Chest CT, axial plane, 120 kVp, kernel STANDARD. Slice 158/225 from the bottom of the scan; thickness 1.25 mm; image width 424 mm.
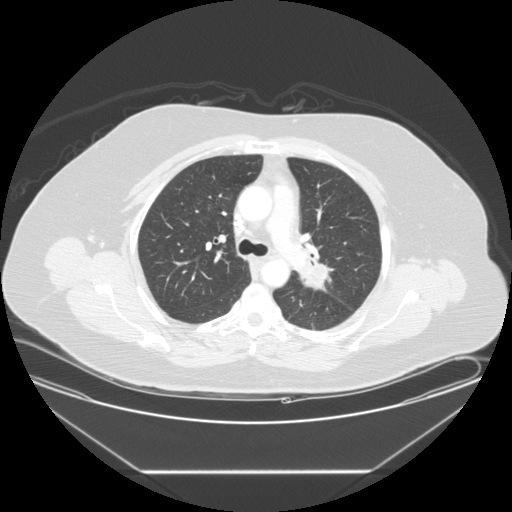
Pulmonary nodule at left=300, top=263, right=330, bottom=289 (box = that reader's outline on this slice), outlined by one of the four readers; longest diameter on this slice 27.8 mm. Ratings by that reader, for the whole nodule: texture 5/5 (solid); margin 2/5; sphericity 3/5 (ovoid); calcification absent; internal structure soft tissue; subtlety 5/5; malignancy likelihood 5/5. Scale key (1–5): texture non-solid→solid, margin indistinct→circumscribed, sphericity linear→round, subtlety extremely subtle→obvious, malignancy likelihood highly unlikely→highly suspicious of cancer. Box edges are in pixels from the top-left corner of the image.